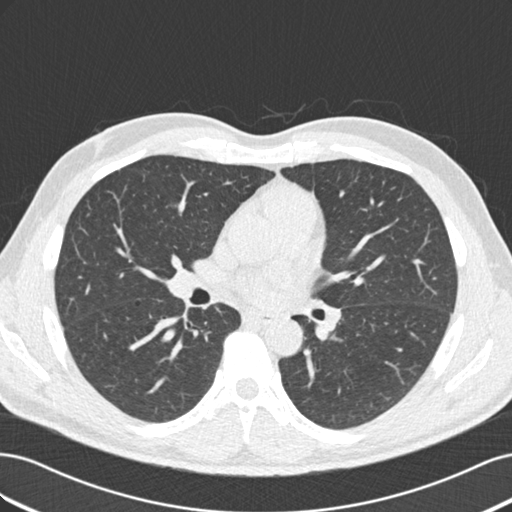
Chest CT, axial plane, 120 kVp, kernel B30f. Slice 100/187 from the bottom of the scan; thickness 2.00 mm; image width 360 mm.
The readers outlined no nodule of 3 mm or more on this slice.